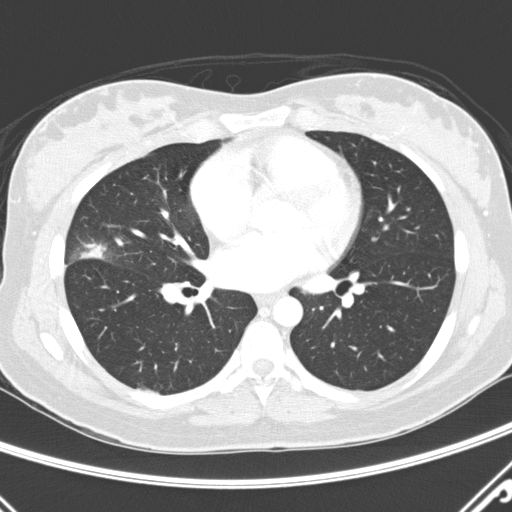
Axial slice 140 of 290 of a chest CT (slice 1 is the lowest), reconstructed with the D kernel at 120 kVp; 2.00 mm slice thickness and 332 mm image width.
Pulmonary nodule outlined by all four readers; box left=78, top=243, right=106, bottom=259 (the union of the readers' outlines on this slice); longest diameter on this slice 17.4 mm on average over the four outlines (16.0–19.8 mm). Ratings, by the readers' most common answer with dissent counted, for the whole nodule: texture split among the readers: 3/5 (part-solid) (two), 5/5 (solid) (two); margin 1/5 (indistinct) by two of four readers; the rest gave 2/5 (one), 3/5 (one); sphericity 3/5 (ovoid) by two of four readers; the rest gave 2/5 (one), 4/5 (one); calcification absent from all four readers; internal structure soft tissue from all four readers; subtlety 5/5, all four readers agreeing; malignancy likelihood split among the readers: 3/5 (two), 5/5 (two). Scale key (1–5): texture non-solid→solid, margin indistinct→circumscribed, sphericity linear→round, subtlety extremely subtle→obvious, malignancy likelihood highly unlikely→highly suspicious of cancer. Box edges are in pixels from the top-left corner of the image.